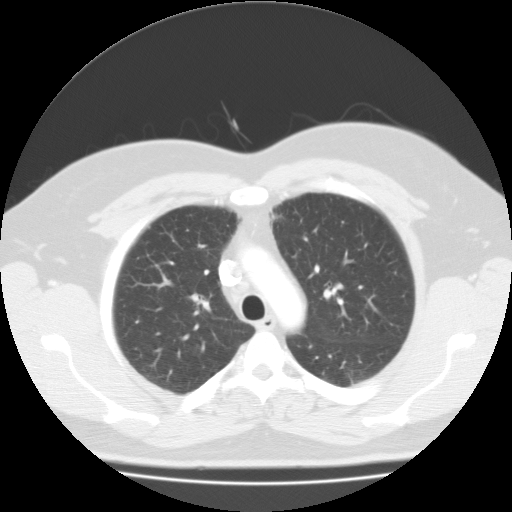
Slice 75/104 of a chest CT, counting up from the lowest; image width 379 mm, slice thickness 3.00 mm. No nodule of 3 mm or larger was outlined by any of the four readers on this slice.
Scan settings: 135 kVp, FC01 reconstruction kernel.